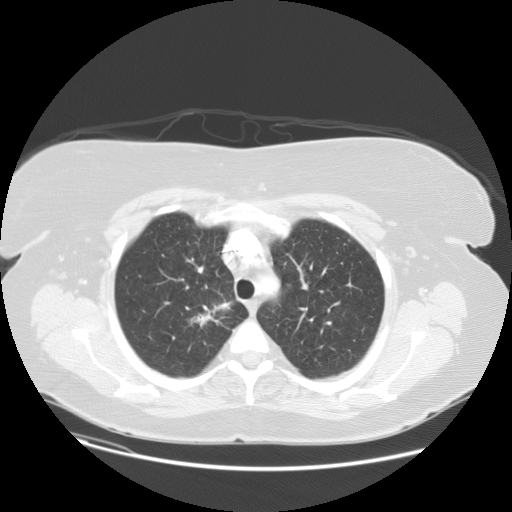
This is axial slice 104 of 133 (slice 1 is the lowest) of a chest CT; the image is 400 mm wide and the slice is 2.50 mm thick. Pulmonary nodule, outlined by all four readers, two of them on this slice. Box on this slice left=192, top=302, right=230, bottom=328, the union of the readers' outlines on this slice; median longest diameter on this slice 30.0 mm (readers' outlines 26.4–33.5 mm). Ratings, median across the readers with their spread, for the whole nodule: median texture 4.5/5 (readers ranged 3/5 (part-solid) to 5/5 (solid)); median margin 3/5 (readers ranged 1/5 (indistinct) to 3/5); sphericity 3/5 (ovoid) at the median of four readers, spread 2/5 to 4/5; calcification absent from all four readers; internal structure soft tissue from all four readers; subtlety 5/5, all four readers agreeing; malignancy likelihood 5/5 at the median of four readers, spread 3–5. Scale key (1–5): texture non-solid→solid, margin indistinct→circumscribed, sphericity linear→round, subtlety extremely subtle→obvious, malignancy likelihood highly unlikely→highly suspicious of cancer. Box edges are in pixels from the top-left corner of the image.
Acquired at 120 kVp and reconstructed with the STANDARD kernel.